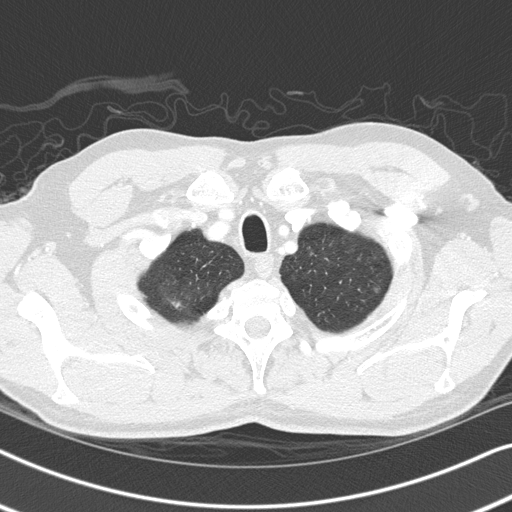
Axial slice 293 of 326 of a chest CT (slice 1 is the lowest), reconstructed with the B45f kernel at 120 kVp; 1.00 mm slice thickness and 330 mm image width.
Pulmonary nodule outlined by all four readers; box left=372, top=285, right=382, bottom=294 (the union of the readers' outlines on this slice); longest diameter on this slice 5.2–6.6 mm across the four outlines. Ratings across the readers, for the whole nodule: texture from 1/5 (non-solid) to 4/5 across the four readers; margin from 1/5 (indistinct) to 5/5 (circumscribed) across the four readers; sphericity from 4/5 to 5/5 (round) across the four readers; calcification absent from all four readers; internal structure soft tissue from all four readers; subtlety 1–4/5 (the readers disagree); malignancy likelihood from 2/5 to 3/5 across the four readers. Scale key (1–5): texture non-solid→solid, margin indistinct→circumscribed, sphericity linear→round, subtlety extremely subtle→obvious, malignancy likelihood highly unlikely→highly suspicious of cancer. Box edges are in pixels from the top-left corner of the image.